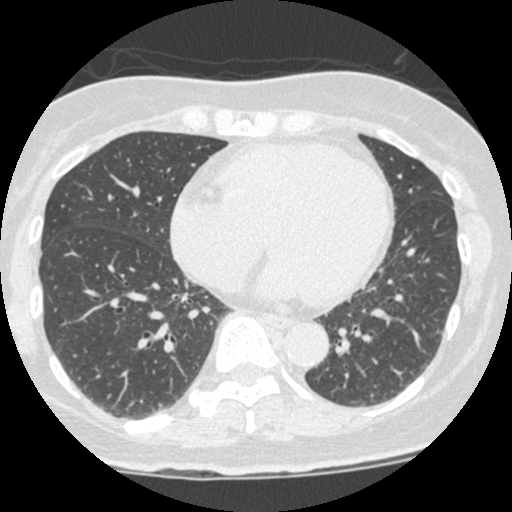
Axial chest CT slice 216 of 490 (counted from the lowest slice); 1.25 mm thick, image width 280 mm. The readers outlined no nodule of 3 mm or more on this slice.
Acquired at 120 kVp and reconstructed with the STANDARD kernel.